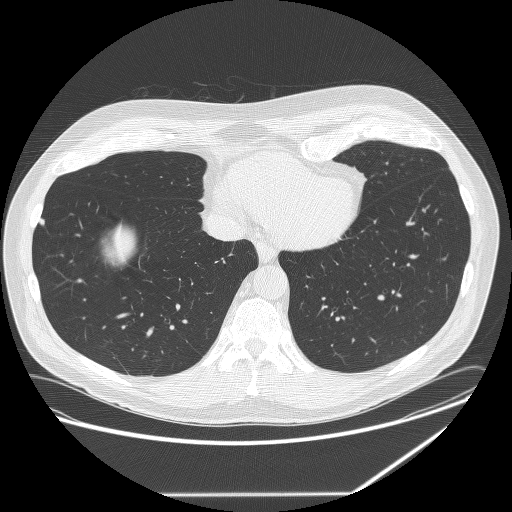
Chest CT, axial plane, 120 kVp, kernel BONE. Slice 88/291 from the bottom of the scan; thickness 1.25 mm; image width 420 mm.
Pulmonary nodule, outlined by all four readers. Box on this slice left=39, top=218, right=45, bottom=226, the union of the readers' outlines on this slice; longest diameter on this slice 6.4 mm on average over the four outlines (5.5–7.1 mm). The readers' prevailing ratings and who disagreed, for the whole nodule: texture 5/5 (solid), all four readers agreeing; most readers (three of four) put margin at 5/5 (circumscribed), others 4/5 (one); sphericity 4/5 by three of four readers; the rest gave 3/5 (ovoid) (one); calcification absent by three of four readers, solid calcification (one); internal structure soft tissue, all four readers agreeing; subtlety 3/5 by two of four readers; the rest gave 2/5 (one), 4/5 (one); malignancy likelihood 2/5 by two of four readers; the rest gave 1/5 (one), 3/5 (one). Scale key (1–5): texture non-solid→solid, margin indistinct→circumscribed, sphericity linear→round, subtlety extremely subtle→obvious, malignancy likelihood highly unlikely→highly suspicious of cancer. Box edges are in pixels from the top-left corner of the image.